Axial chest CT slice 177 of 426 (counted from the lowest slice); tube voltage 120 kVp, convolution kernel STANDARD; slices 1.25 mm thick, image width 280 mm.
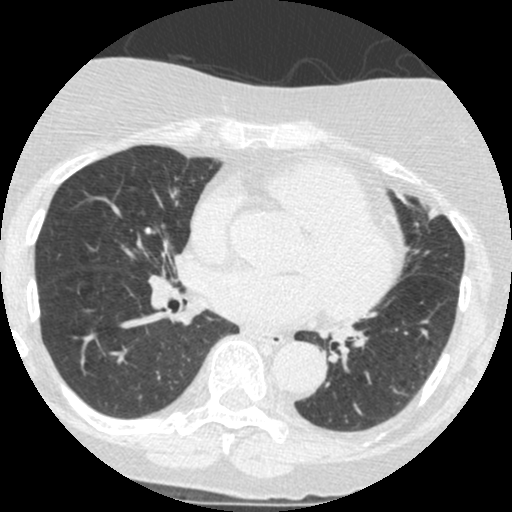
Pulmonary nodule, outlined by all four readers, one of them on this slice. Box on this slice left=172, top=186, right=180, bottom=198, the one reader's outline on this slice; longest diameter on this slice 6.9 mm. Median ratings and the readers' spread, for the whole nodule: median texture 5/5 (solid) (readers ranged 4/5 to 5/5 (solid)); margin 3.5/5 at the median of four readers, spread 2/5 to 5/5 (circumscribed); median sphericity 4/5 (readers ranged 3/5 (ovoid) to 5/5 (round)); calcification: absent (three), non-central calcification (one); internal structure soft tissue, all four readers agreeing; subtlety 4.5/5 at the median of four readers, spread 3–5; malignancy likelihood 3.5/5 at the median of four readers, spread 2–4. Scale key (1–5): texture non-solid→solid, margin indistinct→circumscribed, sphericity linear→round, subtlety extremely subtle→obvious, malignancy likelihood highly unlikely→highly suspicious of cancer. Box edges are in pixels from the top-left corner of the image.